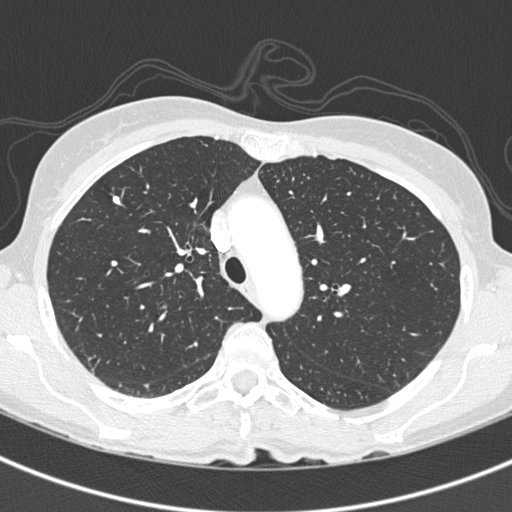
Axial slice 280 of 375 of a chest CT (slice 1 is the lowest), reconstructed with the B45f kernel at 120 kVp; 1.00 mm slice thickness and 300 mm image width.
Pulmonary nodule, outlined by three of the four readers. Box on this slice left=111, top=195, right=122, bottom=206, the union of the readers' outlines on this slice; longest diameter on this slice 5.9 mm on average over the three outlines (5.0–7.1 mm). The readers' prevailing ratings and who disagreed, for the whole nodule: texture 5/5 (solid), all three readers agreeing; margin 5/5 (circumscribed), all three readers agreeing; most readers (two of three) put sphericity at 4/5, others 3/5 (ovoid) (one); calcification solid calcification, all three readers agreeing; internal structure soft tissue from all three readers; most readers (two of three) put subtlety at 5/5, others 3/5 (one); malignancy likelihood 1/5, all three readers agreeing. Scale key (1–5): texture non-solid→solid, margin indistinct→circumscribed, sphericity linear→round, subtlety extremely subtle→obvious, malignancy likelihood highly unlikely→highly suspicious of cancer. Box edges are in pixels from the top-left corner of the image.